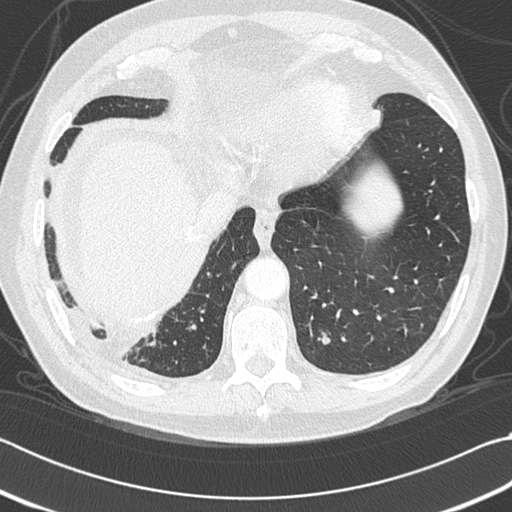
This is axial slice 96 of 312 (slice 1 is the lowest) of a chest CT; the image is 340 mm wide and the slice is 1.00 mm thick. Pulmonary nodule outlined by three of the four readers; box left=321, top=335, right=331, bottom=345 (the union of the readers' outlines on this slice); the three outlines give a longest diameter on this slice between 6.3 and 6.9 mm. Ratings across the readers, for the whole nodule: texture 5/5 (solid) from all three readers; margin from 4/5 to 5/5 (circumscribed) across the three readers; sphericity from 3/5 (ovoid) to 5/5 (round) across the three readers; calcification absent, all three readers agreeing; internal structure soft tissue from all three readers; subtlety 2–4/5 (the readers disagree); malignancy likelihood rated between 2 and 3 out of 5 by the three readers. Scale key (1–5): texture non-solid→solid, margin indistinct→circumscribed, sphericity linear→round, subtlety extremely subtle→obvious, malignancy likelihood highly unlikely→highly suspicious of cancer. Box edges are in pixels from the top-left corner of the image.
Acquired at 120 kVp and reconstructed with the B45f kernel.